Axial slice 67 of 116 of a chest CT (slice 1 is the lowest), reconstructed with the B31f kernel at 120 kVp; 3.00 mm slice thickness and 280 mm image width.
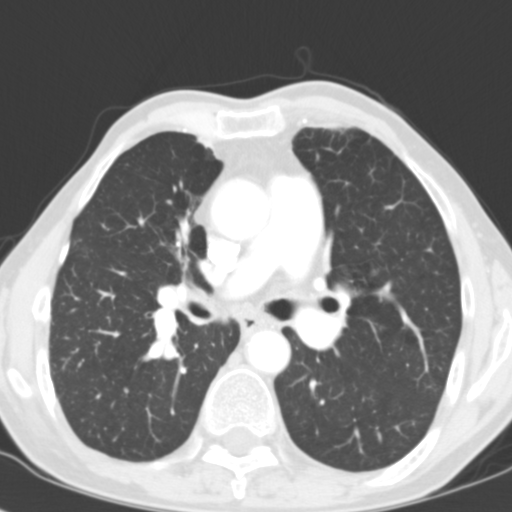
Pulmonary nodule at left=123, top=387, right=129, bottom=392 (box = the one reader's outline on this slice), outlined by two of the four readers, one of them on this slice; longest diameter on this slice 4.3 mm. Ratings across the readers, for the whole nodule: texture from 3/5 (part-solid) to 5/5 (solid) across the two readers; margin from 2/5 to 5/5 (circumscribed) across the two readers; sphericity from 3/5 (ovoid) to 5/5 (round) across the two readers; calcification absent from both readers; internal structure soft tissue, both readers agreeing; subtlety from 3/5 to 5/5 across the two readers; malignancy likelihood 3–4/5 (the readers disagree). Scale key (1–5): texture non-solid→solid, margin indistinct→circumscribed, sphericity linear→round, subtlety extremely subtle→obvious, malignancy likelihood highly unlikely→highly suspicious of cancer. Box edges are in pixels from the top-left corner of the image.